Axial chest CT slice 94 of 280 (counted from the lowest slice); tube voltage 120 kVp, convolution kernel B; slices 2.00 mm thick, image width 412 mm.
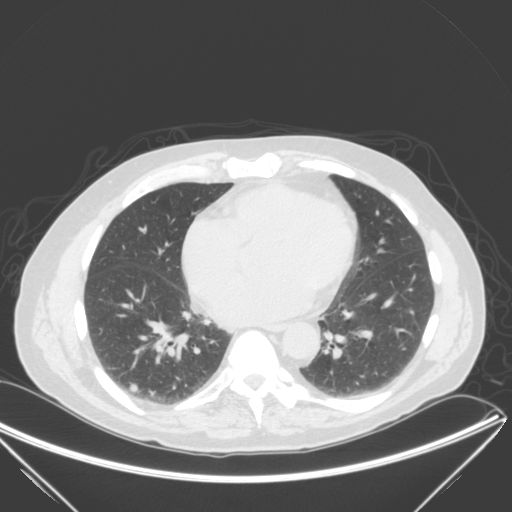
Pulmonary nodule, outlined by all four readers. Box on this slice left=129, top=383, right=138, bottom=393, the union of the readers' outlines on this slice; longest diameter on this slice 6.6–8.7 mm across the four outlines. The readers' ratings, as ranges where they differ, for the whole nodule: texture 5/5 (solid) from all four readers; margin from 4/5 to 5/5 (circumscribed) across the four readers; sphericity from 4/5 to 5/5 (round) across the four readers; calcification absent, all four readers agreeing; internal structure soft tissue, all four readers agreeing; subtlety 4–5/5 (the readers disagree); malignancy likelihood from 3/5 to 5/5 across the four readers. Scale key (1–5): texture non-solid→solid, margin indistinct→circumscribed, sphericity linear→round, subtlety extremely subtle→obvious, malignancy likelihood highly unlikely→highly suspicious of cancer. Box edges are in pixels from the top-left corner of the image.